Axial chest CT slice 105 of 241 (counted from the lowest slice); tube voltage 120 kVp, convolution kernel BONE; slices 1.25 mm thick, image width 302 mm.
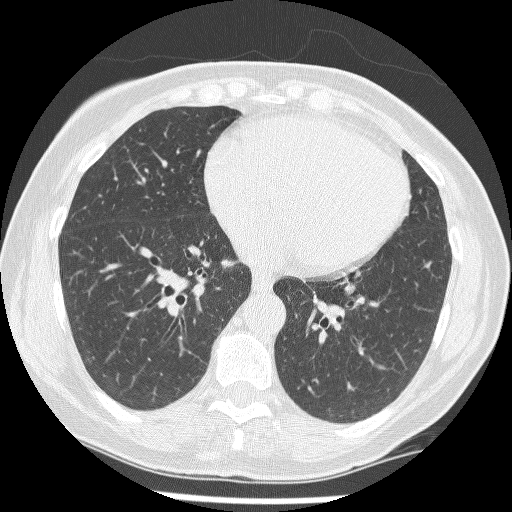
Pulmonary nodule, outlined by two of the four readers. Box on this slice left=84, top=356, right=93, bottom=366, the union of the readers' outlines on this slice; longest diameter on this slice 5.7 mm on average over the two outlines (5.3–6.2 mm). The readers' prevailing ratings and who disagreed, for the whole nodule: texture 1/5 (non-solid), both readers agreeing; margin split among the readers: 1/5 (indistinct) (one), 3/5 (one); sphericity 4/5, both readers agreeing; calcification absent from both readers; internal structure soft tissue from both readers; subtlety split among the readers: 1/5 (one), 3/5 (one); malignancy likelihood 3/5, both readers agreeing. Scale key (1–5): texture non-solid→solid, margin indistinct→circumscribed, sphericity linear→round, subtlety extremely subtle→obvious, malignancy likelihood highly unlikely→highly suspicious of cancer. Box edges are in pixels from the top-left corner of the image.